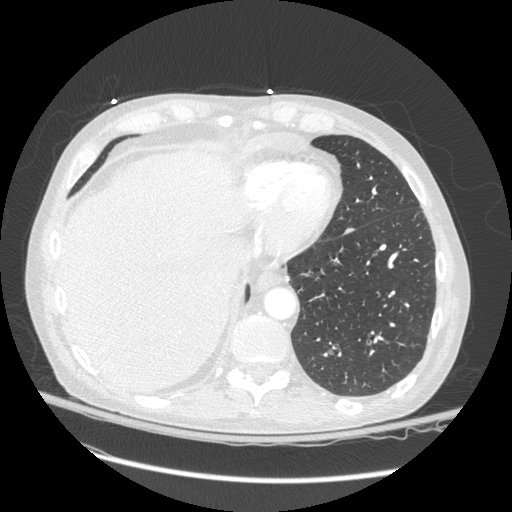
Slice 83/272 of a chest CT, counting up from the lowest; image width 380 mm, slice thickness 1.25 mm. Pulmonary nodule at left=343, top=227, right=357, bottom=235 (box = the union of the readers' outlines on this slice), outlined by all four readers; longest diameter on this slice 9.4 mm on average over the four outlines (7.6–11.3 mm). The readers' prevailing ratings and who disagreed, for the whole nodule: texture 5/5 (solid) from all four readers; margin 5/5 (circumscribed), all four readers agreeing; sphericity 3/5 (ovoid) by three of four readers; the rest gave 5/5 (round) (one); calcification absent, all four readers agreeing; internal structure soft tissue from all four readers; subtlety 3/5 from all four readers; malignancy likelihood 2/5 by two of four readers; the rest gave 1/5 (one), 3/5 (one). Scale key (1–5): texture non-solid→solid, margin indistinct→circumscribed, sphericity linear→round, subtlety extremely subtle→obvious, malignancy likelihood highly unlikely→highly suspicious of cancer. Box edges are in pixels from the top-left corner of the image.
Acquired at 120 kVp and reconstructed with the STANDARD kernel.